Chest CT, axial plane, 120 kVp, kernel STANDARD. Slice 86/214 from the bottom of the scan; thickness 1.25 mm; image width 450 mm.
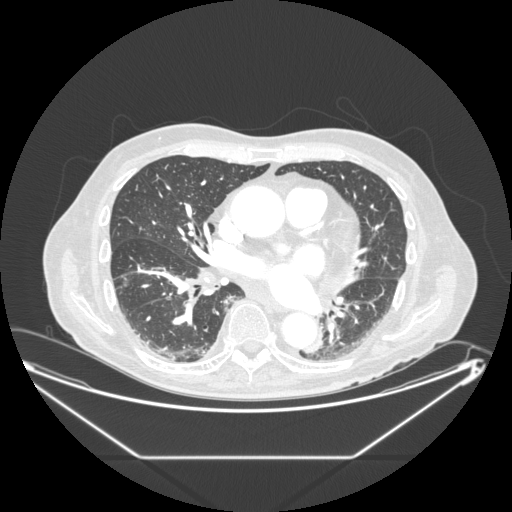
Pulmonary nodule, outlined by all four readers, two of them on this slice. Box on this slice left=122, top=279, right=129, bottom=287, the union of the readers' outlines on this slice; longest diameter on this slice 6.6 mm on average over the two outlines (5.6–7.5 mm). The readers' prevailing ratings and who disagreed, for the whole nodule: texture 5/5 (solid) by three of four readers; the rest gave 4/5 (one); margin split among the readers: 2/5 (one), 3/5 (one), 4/5 (one), 5/5 (circumscribed) (one); sphericity split among the readers: 4/5 (two), 5/5 (round) (two); calcification absent from all four readers; internal structure soft tissue from all four readers; subtlety 4/5 by three of four readers; the rest gave 5/5 (one); most readers (three of four) put malignancy likelihood at 3/5, others 5/5 (one). Scale key (1–5): texture non-solid→solid, margin indistinct→circumscribed, sphericity linear→round, subtlety extremely subtle→obvious, malignancy likelihood highly unlikely→highly suspicious of cancer. Box edges are in pixels from the top-left corner of the image.